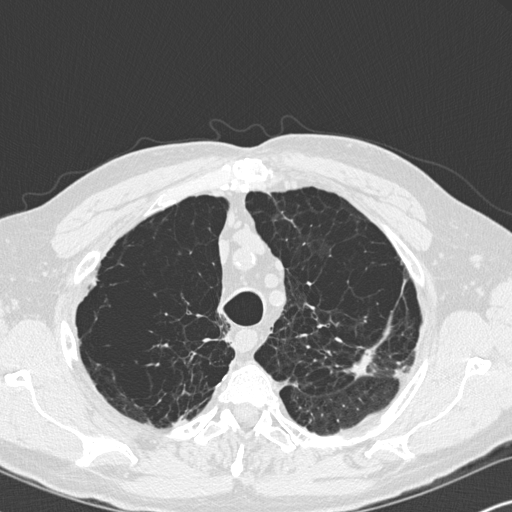
Chest CT, axial plane, 120 kVp, kernel B45f. Slice 261/347 from the bottom of the scan; thickness 1.00 mm; image width 320 mm.
Pulmonary nodule outlined by one of the four readers; box left=343, top=349, right=374, bottom=380 (that reader's outline on this slice); longest diameter on this slice 22.1 mm. Ratings by that reader, for the whole nodule: texture 5/5 (solid); margin 4/5; sphericity 3/5 (ovoid); calcification absent; internal structure soft tissue; subtlety 5/5; malignancy likelihood 4/5. Scale key (1–5): texture non-solid→solid, margin indistinct→circumscribed, sphericity linear→round, subtlety extremely subtle→obvious, malignancy likelihood highly unlikely→highly suspicious of cancer. Box edges are in pixels from the top-left corner of the image.